Chest CT, axial plane, 120 kVp, kernel STANDARD. Slice 216/474 from the bottom of the scan; thickness 1.25 mm; image width 320 mm.
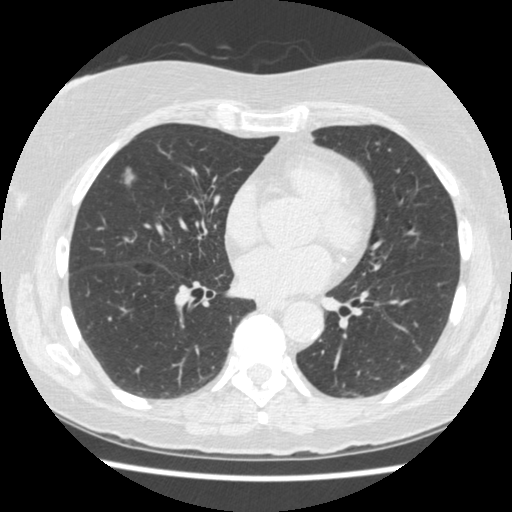
Pulmonary nodule at left=115, top=165, right=136, bottom=189 (box = the union of the readers' outlines on this slice), outlined by all four readers; longest diameter on this slice 11.5–15.1 mm across the four outlines. Ratings across the readers, for the whole nodule: texture from 2/5 to 3/5 (part-solid) across the four readers; margin from 1/5 (indistinct) to 3/5 across the four readers; sphericity from 2/5 to 5/5 (round) across the four readers; calcification absent from all four readers; internal structure soft tissue from all four readers; subtlety rated between 3 and 5 out of 5 by the four readers; malignancy likelihood 3–5/5 (the readers disagree). Scale key (1–5): texture non-solid→solid, margin indistinct→circumscribed, sphericity linear→round, subtlety extremely subtle→obvious, malignancy likelihood highly unlikely→highly suspicious of cancer. Box edges are in pixels from the top-left corner of the image.